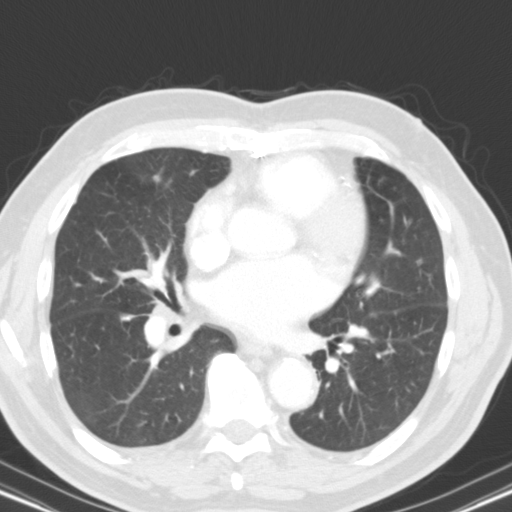
Axial chest CT slice 60 of 116 (counted from the lowest slice); tube voltage 130 kVp, convolution kernel B31s; slices 3.00 mm thick, image width 342 mm.
Two pulmonary nodules are outlined on this slice; from the image's left to its right: (1) Pulmonary nodule, outlined by three of the four readers. Box on this slice left=122, top=315, right=131, bottom=321, the union of the readers' outlines on this slice; longest diameter on this slice 5.8 mm on average over the three outlines (5.1–6.2 mm). Ratings, by the readers' most common answer with dissent counted, for the whole nodule: texture 5/5 (solid), all three readers agreeing; most readers (two of three) put margin at 5/5 (circumscribed), others 4/5 (one); sphericity 3/5 (ovoid) by two of three readers; the rest gave 2/5 (one); calcification solid calcification from all three readers; internal structure soft tissue from all three readers; most readers (two of three) put subtlety at 4/5, others 5/5 (one); malignancy likelihood 1/5, all three readers agreeing. (2) Pulmonary nodule outlined by two of the four readers; box left=153, top=175, right=160, bottom=181 (the union of the readers' outlines on this slice); median longest diameter on this slice 5.4 mm (readers' outlines 5.4 mm). Median ratings and the readers' spread, for the whole nodule: texture 5/5 (solid), both readers agreeing; median margin 4.5/5 (readers ranged 4/5 to 5/5 (circumscribed)); median sphericity 4.5/5 (readers ranged 4/5 to 5/5 (round)); calcification solid calcification, both readers agreeing; internal structure soft tissue from both readers; median subtlety 4.5/5 (readers ranged 4–5); malignancy likelihood 1/5 from both readers. Scale key (1–5): texture non-solid→solid, margin indistinct→circumscribed, sphericity linear→round, subtlety extremely subtle→obvious, malignancy likelihood highly unlikely→highly suspicious of cancer. Box edges are in pixels from the top-left corner of the image.